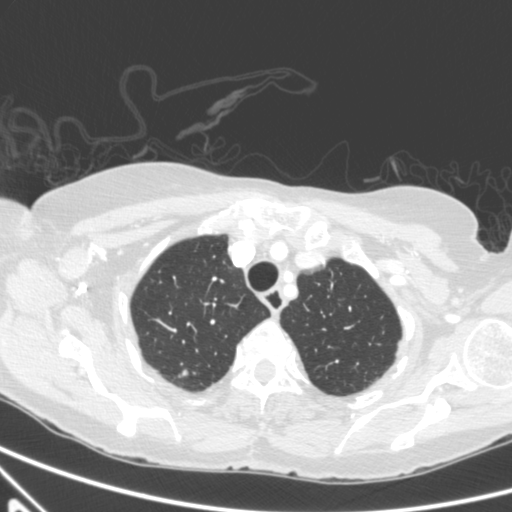
This is axial slice 511 of 590 (slice 1 is the lowest) of a chest CT; the image is 321 mm wide and the slice is 0.90 mm thick. Pulmonary nodule at left=182, top=369, right=188, bottom=377 (box = the union of the readers' outlines on this slice), outlined by three of the four readers; median longest diameter on this slice 5.1 mm (readers' outlines 4.5–5.4 mm). Ratings, median across the readers with their spread, for the whole nodule: texture 4/5 at the median of three readers, spread 4/5 to 5/5 (solid); median margin 4/5 (readers ranged 3/5 to 5/5 (circumscribed)); sphericity 4/5 at the median of three readers, spread 3/5 (ovoid) to 5/5 (round); calcification absent, all three readers agreeing; internal structure soft tissue from all three readers; subtlety 3/5 from all three readers; malignancy likelihood 3/5 at the median of three readers, spread 2–3. Scale key (1–5): texture non-solid→solid, margin indistinct→circumscribed, sphericity linear→round, subtlety extremely subtle→obvious, malignancy likelihood highly unlikely→highly suspicious of cancer. Box edges are in pixels from the top-left corner of the image.
Tube voltage 120 kVp; convolution kernel B.